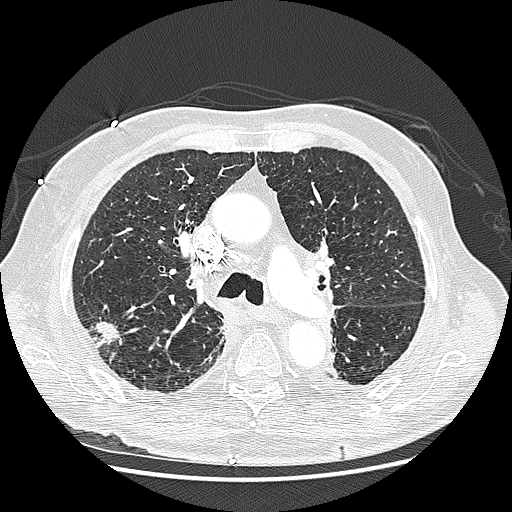
Chest CT, axial plane, 120 kVp, kernel LUNG. Slice 170/242 from the bottom of the scan; thickness 1.25 mm; image width 360 mm.
Pulmonary nodule at left=95, top=321, right=119, bottom=347 (box = the union of the readers' outlines on this slice), outlined by three of the four readers; longest diameter on this slice 12.1–19.5 mm across the three outlines. The readers' ratings, as ranges where they differ, for the whole nodule: texture 5/5 (solid), all three readers agreeing; margin from 3/5 to 5/5 (circumscribed) across the three readers; sphericity from 3/5 (ovoid) to 4/5 across the three readers; calcification absent from all three readers; internal structure soft tissue, all three readers agreeing; subtlety from 4/5 to 5/5 across the three readers; malignancy likelihood 4–5/5 (the readers disagree). Scale key (1–5): texture non-solid→solid, margin indistinct→circumscribed, sphericity linear→round, subtlety extremely subtle→obvious, malignancy likelihood highly unlikely→highly suspicious of cancer. Box edges are in pixels from the top-left corner of the image.